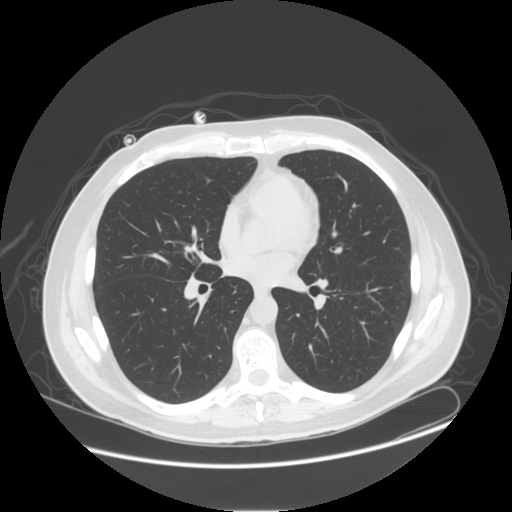
Chest CT, axial plane, 120 kVp, kernel STANDARD. Slice 73/143 from the bottom of the scan; thickness 2.50 mm; image width 440 mm.
No nodule 3 mm or larger was outlined here by any reader.